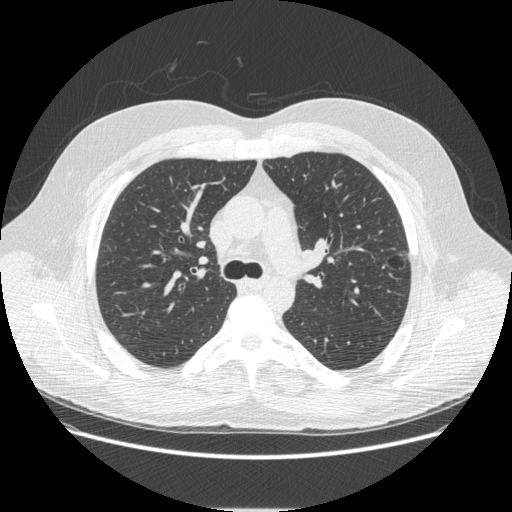
Axial slice 319 of 497 of a chest CT (slice 1 is the lowest), reconstructed with the STANDARD kernel at 120 kVp; 1.25 mm slice thickness and 390 mm image width.
Pulmonary nodule outlined by all four readers; box left=383, top=250, right=408, bottom=271 (the union of the readers' outlines on this slice); longest diameter on this slice 18.8–19.5 mm across the four outlines. The readers' ratings, as ranges where they differ, for the whole nodule: texture from 1/5 (non-solid) to 3/5 (part-solid) across the four readers; margin from 2/5 to 4/5 across the four readers; sphericity from 3/5 (ovoid) to 5/5 (round) across the four readers; calcification absent, all four readers agreeing; internal structure split among the readers: air (two), soft tissue (two); subtlety from 1/5 to 5/5 across the four readers; malignancy likelihood 1–5/5 (the readers disagree). Scale key (1–5): texture non-solid→solid, margin indistinct→circumscribed, sphericity linear→round, subtlety extremely subtle→obvious, malignancy likelihood highly unlikely→highly suspicious of cancer. Box edges are in pixels from the top-left corner of the image.